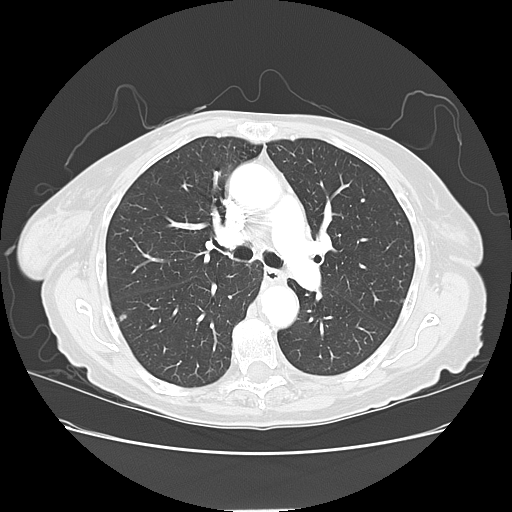
This is axial slice 90 of 133 (slice 1 is the lowest) of a chest CT; the image is 360 mm wide and the slice is 2.50 mm thick. Pulmonary nodule at left=119, top=314, right=127, bottom=321 (box = the union of the readers' outlines on this slice), outlined by two of the four readers; the two outlines give a longest diameter on this slice between 5.7 and 6.5 mm. The readers' ratings, as ranges where they differ, for the whole nodule: texture 5/5 (solid) from both readers; margin from 4/5 to 5/5 (circumscribed) across the two readers; sphericity from 3/5 (ovoid) to 4/5 across the two readers; calcification absent from both readers; internal structure soft tissue from both readers; subtlety from 3/5 to 4/5 across the two readers; malignancy likelihood 3/5, both readers agreeing. Scale key (1–5): texture non-solid→solid, margin indistinct→circumscribed, sphericity linear→round, subtlety extremely subtle→obvious, malignancy likelihood highly unlikely→highly suspicious of cancer. Box edges are in pixels from the top-left corner of the image.
Scan settings: 120 kVp, LUNG reconstruction kernel.